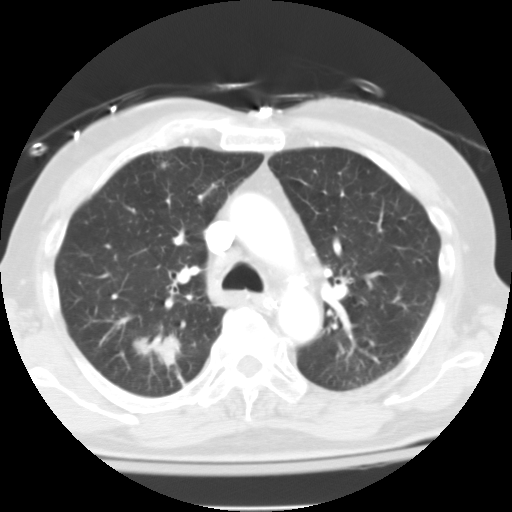
Slice 88/125 of a chest CT, counting up from the lowest; image width 322 mm, slice thickness 3.00 mm. Pulmonary nodule outlined once (the source holds six more outlines, not used); box left=134, top=334, right=181, bottom=367 (that reader's outline on this slice); longest diameter on this slice 29.7 mm. That reader's ratings, for the whole nodule: texture 4/5; margin 2/5; sphericity 2/5; calcification absent; internal structure soft tissue; subtlety 5/5; malignancy likelihood 5/5. Scale key (1–5): texture non-solid→solid, margin indistinct→circumscribed, sphericity linear→round, subtlety extremely subtle→obvious, malignancy likelihood highly unlikely→highly suspicious of cancer. Box edges are in pixels from the top-left corner of the image.
Acquired at 135 kVp and reconstructed with the FC10 kernel.